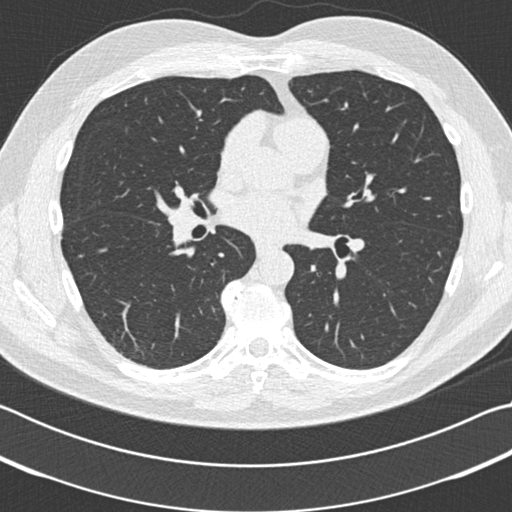
Axial chest CT slice 96 of 185 (counted from the lowest slice); tube voltage 120 kVp, convolution kernel B30f; slices 2.00 mm thick, image width 340 mm.
Pulmonary nodule at left=98, top=248, right=108, bottom=253 (box = the union of the readers' outlines on this slice), outlined by three of the four readers; median longest diameter on this slice 6.3 mm (readers' outlines 4.5–6.8 mm). Ratings, median across the readers with their spread, for the whole nodule: texture 5/5 (solid), all three readers agreeing; margin 4/5 at the median of three readers, spread 3/5 to 4/5; median sphericity 3/5 (ovoid) (readers ranged 2/5 to 3/5 (ovoid)); calcification absent from all three readers; internal structure soft tissue, all three readers agreeing; subtlety 4/5, all three readers agreeing; malignancy likelihood 3/5, all three readers agreeing. Scale key (1–5): texture non-solid→solid, margin indistinct→circumscribed, sphericity linear→round, subtlety extremely subtle→obvious, malignancy likelihood highly unlikely→highly suspicious of cancer. Box edges are in pixels from the top-left corner of the image.